Axial slice 181 of 242 of a chest CT (slice 1 is the lowest), reconstructed with the LUNG kernel at 120 kVp; 1.25 mm slice thickness and 360 mm image width.
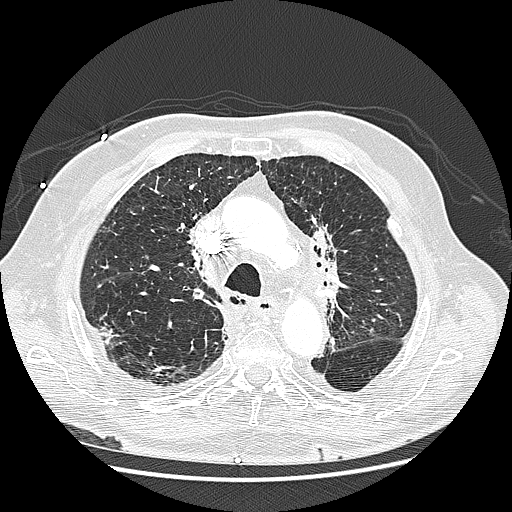
Pulmonary nodule, outlined by three of the four readers, one of them on this slice. Box on this slice left=101, top=327, right=115, bottom=348, the one reader's outline on this slice; longest diameter on this slice 15.0 mm. Ratings, median across the readers with their spread, for the whole nodule: texture 5/5 (solid) from all three readers; margin 4/5 at the median of three readers, spread 3/5 to 5/5 (circumscribed); median sphericity 4/5 (readers ranged 3/5 (ovoid) to 4/5); calcification absent from all three readers; internal structure soft tissue from all three readers; subtlety 5/5 at the median of three readers, spread 4–5; malignancy likelihood 5/5 at the median of three readers, spread 4–5. Scale key (1–5): texture non-solid→solid, margin indistinct→circumscribed, sphericity linear→round, subtlety extremely subtle→obvious, malignancy likelihood highly unlikely→highly suspicious of cancer. Box edges are in pixels from the top-left corner of the image.